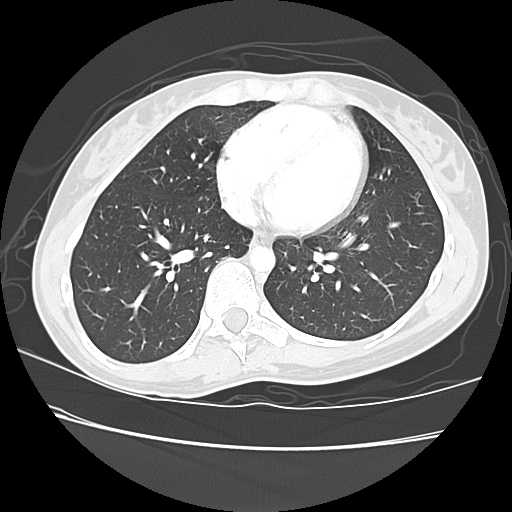
Axial slice 60 of 140 of a chest CT (slice 1 is the lowest), reconstructed with the LUNG kernel at 120 kVp; 2.50 mm slice thickness and 320 mm image width.
No nodule 3 mm or larger was outlined here by any reader.